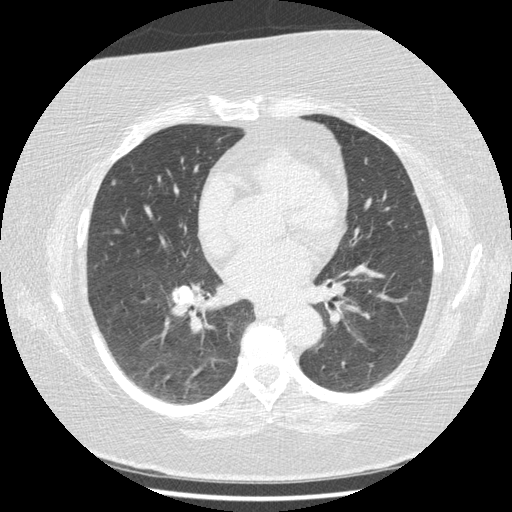
Chest CT, axial plane, 120 kVp, kernel STANDARD. Slice 217/417 from the bottom of the scan; thickness 1.25 mm; image width 360 mm.
Pulmonary nodule, outlined by two of the four readers. Box on this slice left=110, top=179, right=117, bottom=186, the union of the readers' outlines on this slice; longest diameter on this slice 5.2 mm on average over the two outlines (4.7–5.7 mm). Ratings, by the readers' most common answer with dissent counted, for the whole nodule: texture 5/5 (solid), both readers agreeing; margin 5/5 (circumscribed), both readers agreeing; sphericity 4/5 from both readers; calcification absent from both readers; internal structure soft tissue, both readers agreeing; subtlety split among the readers: 3/5 (one), 5/5 (one); malignancy likelihood split among the readers: 2/5 (one), 3/5 (one). Scale key (1–5): texture non-solid→solid, margin indistinct→circumscribed, sphericity linear→round, subtlety extremely subtle→obvious, malignancy likelihood highly unlikely→highly suspicious of cancer. Box edges are in pixels from the top-left corner of the image.